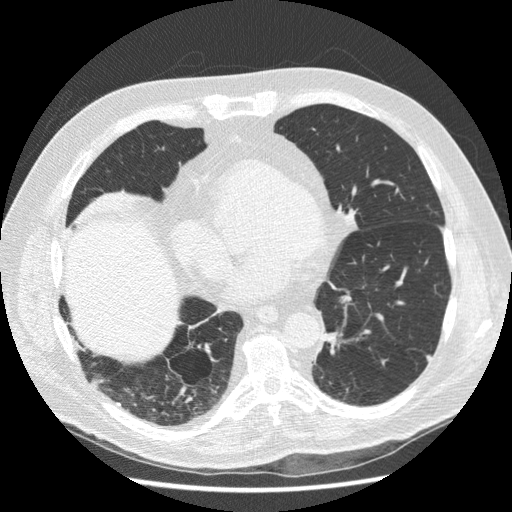
One axial slice (77 of 216, counting up from the lowest) of a chest CT acquired at 120 kVp with the STANDARD kernel; the image is 360 mm wide and the slice is 1.25 mm thick.
Pulmonary nodule at left=426, top=355, right=431, bottom=361 (box = the union of the readers' outlines on this slice), outlined by two of the four readers; longest diameter on this slice 4.5–5.1 mm across the two outlines. The readers' ratings, as ranges where they differ, for the whole nodule: texture 5/5 (solid) from both readers; margin from 3/5 to 5/5 (circumscribed) across the two readers; sphericity from 3/5 (ovoid) to 5/5 (round) across the two readers; calcification absent from both readers; internal structure soft tissue, both readers agreeing; subtlety 3–4/5 (the readers disagree); malignancy likelihood 2/5, both readers agreeing. Scale key (1–5): texture non-solid→solid, margin indistinct→circumscribed, sphericity linear→round, subtlety extremely subtle→obvious, malignancy likelihood highly unlikely→highly suspicious of cancer. Box edges are in pixels from the top-left corner of the image.